Axial chest CT slice 41 of 111 (counted from the lowest slice); tube voltage 120 kVp, convolution kernel LUNG; slices 2.50 mm thick, image width 400 mm.
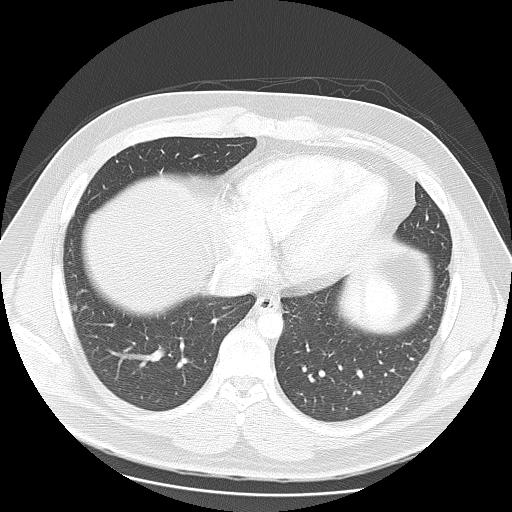
Pulmonary nodule, outlined by two of the four readers. Box on this slice left=71, top=302, right=78, bottom=312, the union of the readers' outlines on this slice; median longest diameter on this slice 7.0 mm (readers' outlines 5.2–8.7 mm). Ratings, median across the readers with their spread, for the whole nodule: median texture 3/5 (part-solid) (readers ranged 1/5 (non-solid) to 5/5 (solid)); margin 3/5 from both readers; sphericity 3/5 (ovoid), both readers agreeing; calcification absent, both readers agreeing; internal structure soft tissue from both readers; subtlety 3/5 at the median of two readers, spread 2–4; malignancy likelihood 3/5, both readers agreeing. Scale key (1–5): texture non-solid→solid, margin indistinct→circumscribed, sphericity linear→round, subtlety extremely subtle→obvious, malignancy likelihood highly unlikely→highly suspicious of cancer. Box edges are in pixels from the top-left corner of the image.